Axial chest CT slice 98 of 134 (counted from the lowest slice); tube voltage 130 kVp, convolution kernel B31s; slices 3.00 mm thick, image width 366 mm.
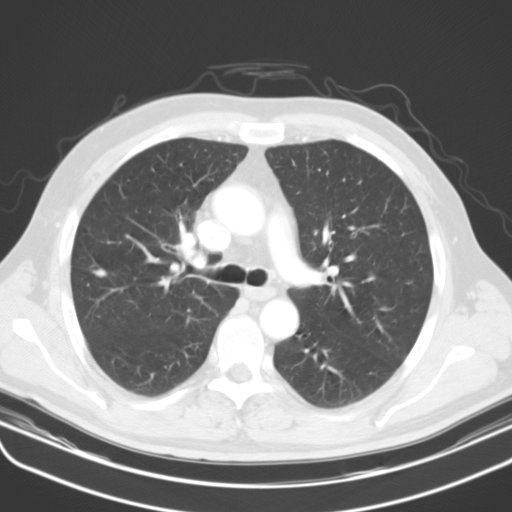
Pulmonary nodule outlined by all four readers; box left=91, top=268, right=108, bottom=278 (the union of the readers' outlines on this slice); longest diameter on this slice 11.1 mm on average over the four outlines (10.4–11.8 mm). Ratings, by the readers' most common answer with dissent counted, for the whole nodule: texture 5/5 (solid) by three of four readers; the rest gave 4/5 (one); margin split among the readers: 3/5 (two), 4/5 (two); sphericity split among the readers: 2/5 (two), 3/5 (ovoid) (two); calcification absent by three of four readers, central calcification (one); internal structure soft tissue, all four readers agreeing; subtlety split among the readers: 3/5 (two), 5/5 (two); most readers (three of four) put malignancy likelihood at 3/5, others 1/5 (one). Scale key (1–5): texture non-solid→solid, margin indistinct→circumscribed, sphericity linear→round, subtlety extremely subtle→obvious, malignancy likelihood highly unlikely→highly suspicious of cancer. Box edges are in pixels from the top-left corner of the image.